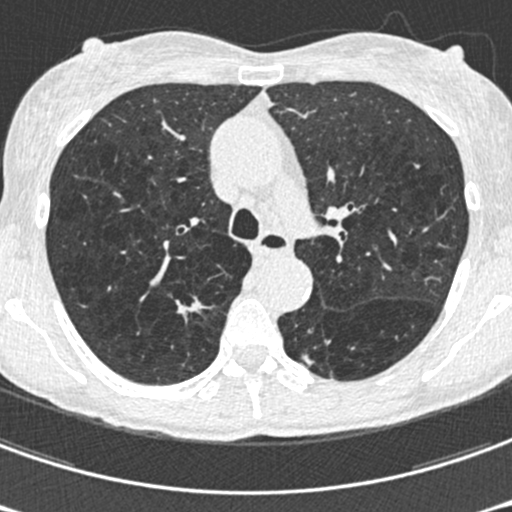
Slice 423/633 of a chest CT, counting up from the lowest; image width 277 mm, slice thickness 0.60 mm. Two pulmonary nodules are outlined on this slice; from the image's left to its right: (1) Pulmonary nodule outlined by all four readers; box left=175, top=296, right=205, bottom=324 (the union of the readers' outlines on this slice); median longest diameter on this slice 14.6 mm (readers' outlines 14.3–16.9 mm). Median ratings and the readers' spread, for the whole nodule: texture 5/5 (solid), all four readers agreeing; median margin 2/5 (readers ranged 1/5 (indistinct) to 3/5); sphericity 3/5 (ovoid) at the median of four readers, spread 2/5 to 4/5; calcification absent, all four readers agreeing; internal structure soft tissue from all four readers; subtlety 5/5 at the median of four readers, spread 4–5; median malignancy likelihood 5/5 (readers ranged 4–5). (2) Pulmonary nodule at left=301, top=354, right=314, bottom=367 (box = that reader's outline on this slice), outlined by one of the four readers; longest diameter on this slice 8.5 mm. Ratings by that reader, for the whole nodule: texture 5/5 (solid); margin 1/5 (indistinct); sphericity 2/5; calcification absent; internal structure soft tissue; subtlety 4/5; malignancy likelihood 3/5. Scale key (1–5): texture non-solid→solid, margin indistinct→circumscribed, sphericity linear→round, subtlety extremely subtle→obvious, malignancy likelihood highly unlikely→highly suspicious of cancer. Box edges are in pixels from the top-left corner of the image.
Tube voltage 120 kVp; convolution kernel B30f.